Chest CT, axial plane, 120 kVp, kernel D. Slice 228/266 from the bottom of the scan; thickness 1.00 mm; image width 342 mm.
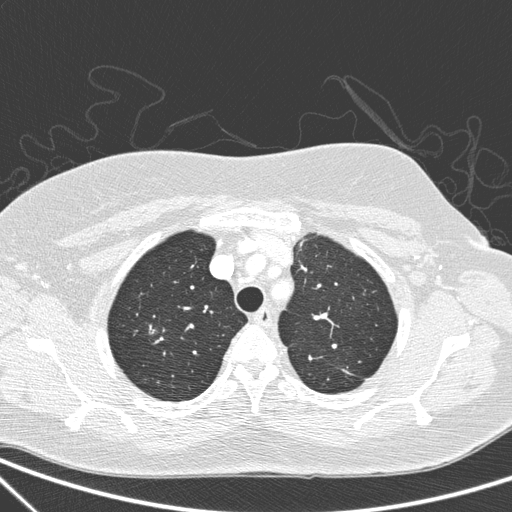
Pulmonary nodule, outlined by all four readers, two of them on this slice. Box on this slice left=152, top=330, right=155, bottom=333, the union of the readers' outlines on this slice; the two outlines give a longest diameter on this slice between 2.4 and 2.8 mm. The readers' ratings, as ranges where they differ, for the whole nodule: texture 5/5 (solid) from all four readers; margin from 2/5 to 5/5 (circumscribed) across the four readers; sphericity from 3/5 (ovoid) to 5/5 (round) across the four readers; calcification absent from all four readers; internal structure soft tissue, all four readers agreeing; subtlety 5/5, all four readers agreeing; malignancy likelihood 2–5/5 (the readers disagree). Scale key (1–5): texture non-solid→solid, margin indistinct→circumscribed, sphericity linear→round, subtlety extremely subtle→obvious, malignancy likelihood highly unlikely→highly suspicious of cancer. Box edges are in pixels from the top-left corner of the image.